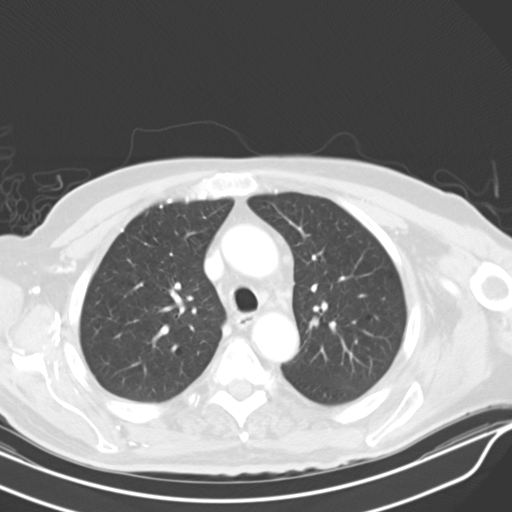
Axial chest CT slice 269 of 319 (counted from the lowest slice); tube voltage 130 kVp, convolution kernel B30s; slices 4.00 mm thick, image width 373 mm.
This slice carries no reader outline of a nodule 3 mm or larger.